Axial chest CT slice 90 of 191 (counted from the lowest slice); tube voltage 120 kVp, convolution kernel B30f; slices 2.00 mm thick, image width 350 mm.
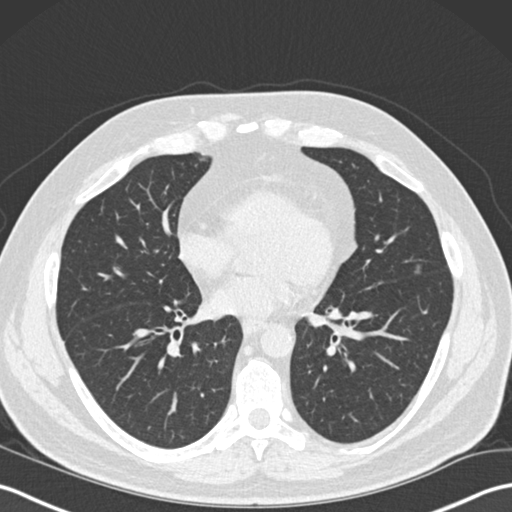
Pulmonary nodule, outlined by all four readers. Box on this slice left=414, top=264, right=423, bottom=275, the union of the readers' outlines on this slice; median longest diameter on this slice 8.0 mm (readers' outlines 7.4–8.3 mm). Ratings, median across the readers with their spread, for the whole nodule: texture 2/5 at the median of four readers, spread 1/5 (non-solid) to 5/5 (solid); margin 3/5 at the median of four readers, spread 2/5 to 4/5; sphericity 3/5 (ovoid) from all four readers; calcification absent, all four readers agreeing; internal structure soft tissue, all four readers agreeing; subtlety 4/5 at the median of four readers, spread 2–5; malignancy likelihood 2/5 from all four readers. Scale key (1–5): texture non-solid→solid, margin indistinct→circumscribed, sphericity linear→round, subtlety extremely subtle→obvious, malignancy likelihood highly unlikely→highly suspicious of cancer. Box edges are in pixels from the top-left corner of the image.